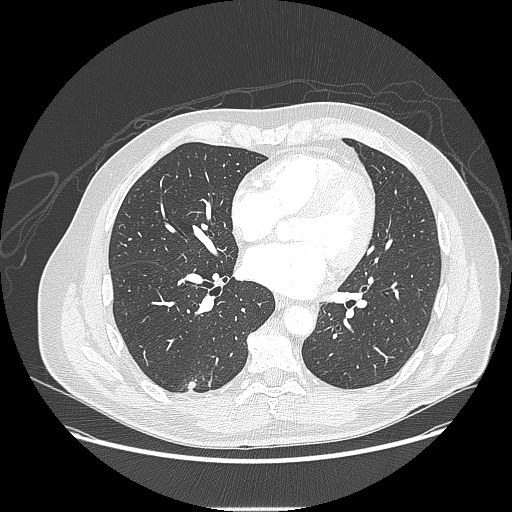
Axial slice 83 of 214 of a chest CT (slice 1 is the lowest), reconstructed with the LUNG kernel at 120 kVp; 1.25 mm slice thickness and 420 mm image width.
Pulmonary nodule outlined by all four readers, three of them on this slice; box left=187, top=381, right=196, bottom=390 (the union of the readers' outlines on this slice); median longest diameter on this slice 8.2 mm (readers' outlines 5.9–8.9 mm). Median ratings and the readers' spread, for the whole nodule: median texture 5/5 (solid) (readers ranged 4/5 to 5/5 (solid)); margin 4/5 at the median of four readers, spread 1/5 (indistinct) to 4/5; median sphericity 2.5/5 (readers ranged 2/5 to 3/5 (ovoid)); calcification absent from all four readers; internal structure soft tissue from all four readers; median subtlety 4.5/5 (readers ranged 4–5); median malignancy likelihood 4/5 (readers ranged 3–4). Scale key (1–5): texture non-solid→solid, margin indistinct→circumscribed, sphericity linear→round, subtlety extremely subtle→obvious, malignancy likelihood highly unlikely→highly suspicious of cancer. Box edges are in pixels from the top-left corner of the image.